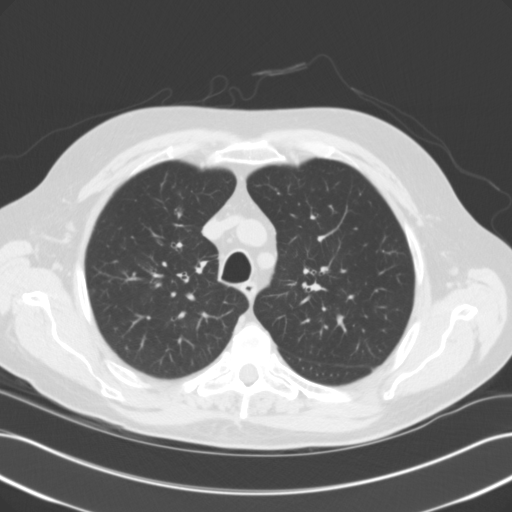
One axial slice (90 of 118, counting up from the lowest) of a chest CT acquired at 120 kVp with the B31f kernel; the image is 362 mm wide and the slice is 3.00 mm thick.
No nodule 3 mm or larger was outlined here by any reader.